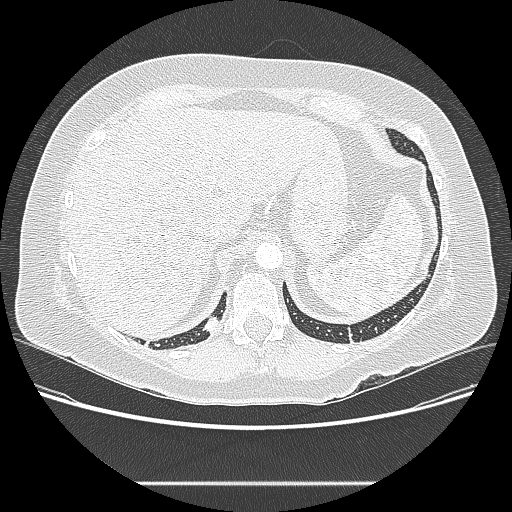
One axial slice (43 of 238, counting up from the lowest) of a chest CT acquired at 120 kVp with the LUNG kernel; the image is 380 mm wide and the slice is 1.25 mm thick.
Pulmonary nodule at left=203, top=317, right=219, bottom=333 (box = the union of the readers' outlines on this slice), outlined by three of the four readers; longest diameter on this slice 12.8–13.7 mm across the three outlines. The readers' ratings, as ranges where they differ, for the whole nodule: texture 5/5 (solid) from all three readers; margin from 4/5 to 5/5 (circumscribed) across the three readers; sphericity 3/5 (ovoid) from all three readers; calcification absent, all three readers agreeing; internal structure soft tissue, all three readers agreeing; subtlety rated between 3 and 4 out of 5 by the three readers; malignancy likelihood 3/5 from all three readers. Scale key (1–5): texture non-solid→solid, margin indistinct→circumscribed, sphericity linear→round, subtlety extremely subtle→obvious, malignancy likelihood highly unlikely→highly suspicious of cancer. Box edges are in pixels from the top-left corner of the image.